Axial slice 86 of 166 of a chest CT (slice 1 is the lowest), reconstructed with the B30f kernel at 120 kVp; 2.00 mm slice thickness and 290 mm image width.
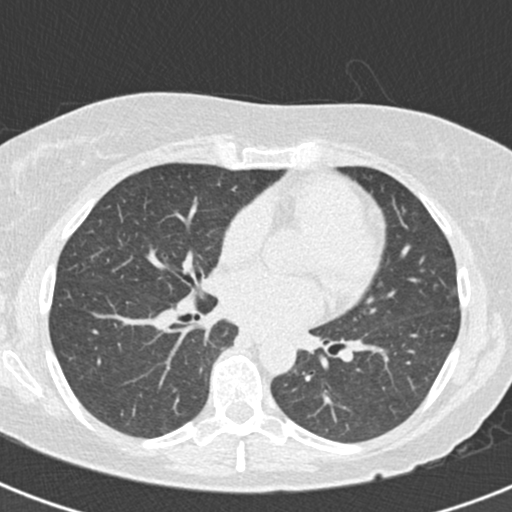
Pulmonary nodule, outlined by all four readers, one of them on this slice. Box on this slice left=453, top=289, right=458, bottom=295, the one reader's outline on this slice; longest diameter on this slice 4.1 mm. Ratings, by the readers' most common answer with dissent counted, for the whole nodule: most readers (three of four) put texture at 5/5 (solid), others 4/5 (one); margin split among the readers: 4/5 (two), 5/5 (circumscribed) (two); sphericity 4/5 by three of four readers; the rest gave 5/5 (round) (one); calcification absent from all four readers; internal structure soft tissue from all four readers; subtlety split among the readers: 4/5 (two), 5/5 (two); malignancy likelihood split among the readers: 3/5 (two), 4/5 (two). Scale key (1–5): texture non-solid→solid, margin indistinct→circumscribed, sphericity linear→round, subtlety extremely subtle→obvious, malignancy likelihood highly unlikely→highly suspicious of cancer. Box edges are in pixels from the top-left corner of the image.